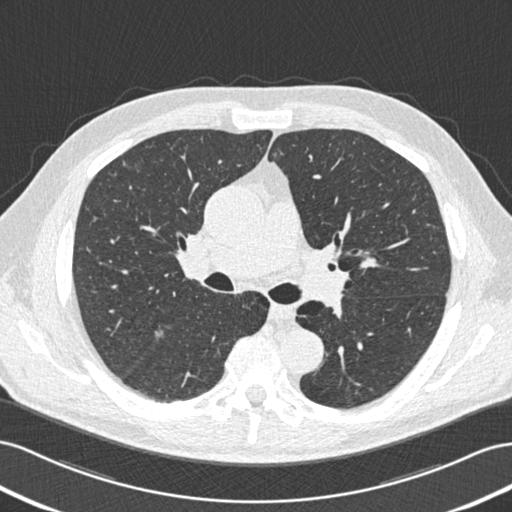
Axial slice 314 of 506 of a chest CT (slice 1 is the lowest), reconstructed with the B30f kernel at 120 kVp; 0.75 mm slice thickness and 358 mm image width.
Pulmonary nodule at left=124, top=163, right=125, bottom=165 (box = the union of the readers' outlines on this slice), outlined by all four readers, two of them on this slice; median longest diameter on this slice 1.3 mm (readers' outlines 1.0–1.6 mm). Ratings, median across the readers with their spread, for the whole nodule: texture 5/5 (solid) from all four readers; median margin 4/5 (readers ranged 2/5 to 5/5 (circumscribed)); sphericity 3.5/5 at the median of four readers, spread 3/5 (ovoid) to 5/5 (round); calcification absent from all four readers; internal structure soft tissue, all four readers agreeing; median subtlety 3.5/5 (readers ranged 3–4); malignancy likelihood 2.5/5 at the median of four readers, spread 1–3. Scale key (1–5): texture non-solid→solid, margin indistinct→circumscribed, sphericity linear→round, subtlety extremely subtle→obvious, malignancy likelihood highly unlikely→highly suspicious of cancer. Box edges are in pixels from the top-left corner of the image.